Axial chest CT slice 147 of 331 (counted from the lowest slice); tube voltage 130 kVp, convolution kernel B20s; slices 1.25 mm thick, image width 254 mm.
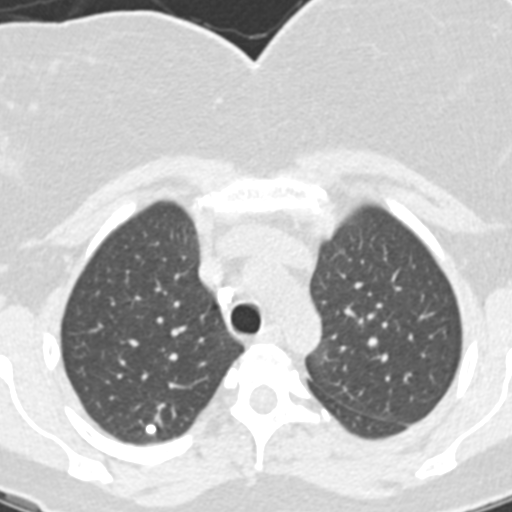
Pulmonary nodule outlined by all four readers; box left=146, top=423, right=156, bottom=434 (the union of the readers' outlines on this slice); median longest diameter on this slice 5.4 mm (readers' outlines 5.3–6.4 mm). Median ratings and the readers' spread, for the whole nodule: texture 5/5 (solid), all four readers agreeing; margin 5/5 (circumscribed) from all four readers; sphericity 5/5 (round) at the median of four readers, spread 4/5 to 5/5 (round); calcification: solid calcification (three), central calcification (one); internal structure soft tissue, all four readers agreeing; median subtlety 5/5 (readers ranged 4–5); malignancy likelihood 1/5, all four readers agreeing. Scale key (1–5): texture non-solid→solid, margin indistinct→circumscribed, sphericity linear→round, subtlety extremely subtle→obvious, malignancy likelihood highly unlikely→highly suspicious of cancer. Box edges are in pixels from the top-left corner of the image.